Axial chest CT slice 127 of 484 (counted from the lowest slice); tube voltage 120 kVp, convolution kernel STANDARD; slices 1.25 mm thick, image width 300 mm.
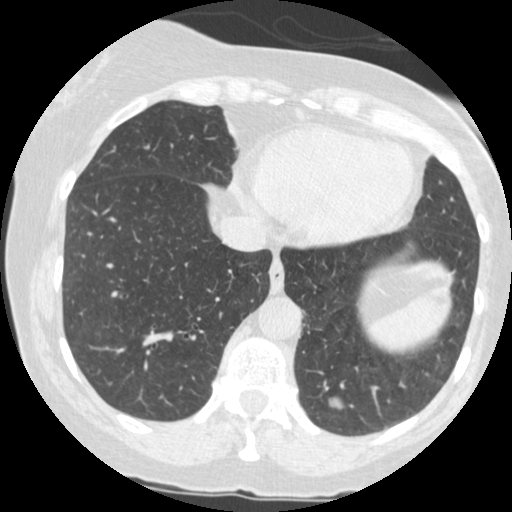
Pulmonary nodule outlined by all four readers; box left=326, top=397, right=345, bottom=412 (the union of the readers' outlines on this slice); the four outlines give a longest diameter on this slice between 9.4 and 11.8 mm. The readers' ratings, as ranges where they differ, for the whole nodule: texture 5/5 (solid), all four readers agreeing; margin 5/5 (circumscribed), all four readers agreeing; sphericity from 3/5 (ovoid) to 5/5 (round) across the four readers; calcification absent from all four readers; internal structure soft tissue from all four readers; subtlety 5/5, all four readers agreeing; malignancy likelihood from 2/5 to 5/5 across the four readers. Scale key (1–5): texture non-solid→solid, margin indistinct→circumscribed, sphericity linear→round, subtlety extremely subtle→obvious, malignancy likelihood highly unlikely→highly suspicious of cancer. Box edges are in pixels from the top-left corner of the image.